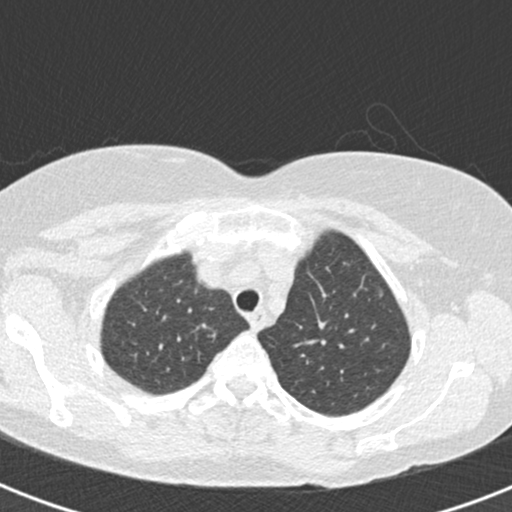
Axial chest CT slice 136 of 166 (counted from the lowest slice); 2.00 mm thick, image width 290 mm. Pulmonary nodule at left=377, top=287, right=384, bottom=299 (box = the union of the readers' outlines on this slice), outlined by three of the four readers; median longest diameter on this slice 6.3 mm (readers' outlines 5.6–6.5 mm). Ratings, median across the readers with their spread, for the whole nodule: texture 1/5 (non-solid) at the median of three readers, spread 1/5 (non-solid) to 4/5; median margin 2/5 (readers ranged 1/5 (indistinct) to 5/5 (circumscribed)); sphericity 4/5 at the median of three readers, spread 4/5 to 5/5 (round); calcification absent, all three readers agreeing; internal structure soft tissue from all three readers; median subtlety 3/5 (readers ranged 1–4); malignancy likelihood 3/5, all three readers agreeing. Scale key (1–5): texture non-solid→solid, margin indistinct→circumscribed, sphericity linear→round, subtlety extremely subtle→obvious, malignancy likelihood highly unlikely→highly suspicious of cancer. Box edges are in pixels from the top-left corner of the image.
Scan settings: 120 kVp, B30f reconstruction kernel.